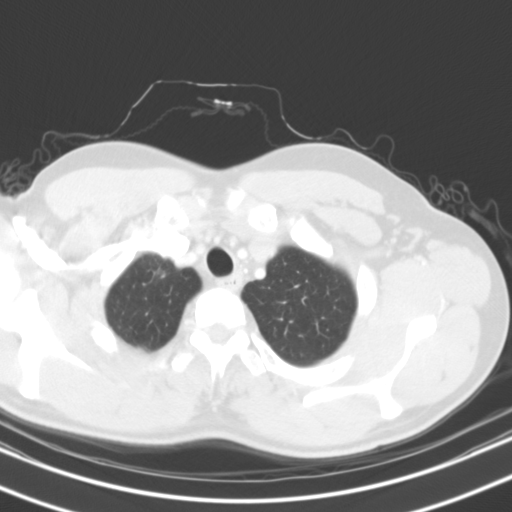
Axial slice 103 of 123 of a chest CT (slice 1 is the lowest), reconstructed with the B31s kernel at 130 kVp; 3.00 mm slice thickness and 331 mm image width.
Pulmonary nodule, outlined by one of the four readers. Box on this slice left=154, top=268, right=164, bottom=278, that reader's outline on this slice; longest diameter on this slice 7.0 mm. Ratings by that reader, for the whole nodule: texture 5/5 (solid); margin 3/5; sphericity 5/5 (round); calcification absent; internal structure soft tissue; subtlety 3/5; malignancy likelihood 2/5. Scale key (1–5): texture non-solid→solid, margin indistinct→circumscribed, sphericity linear→round, subtlety extremely subtle→obvious, malignancy likelihood highly unlikely→highly suspicious of cancer. Box edges are in pixels from the top-left corner of the image.